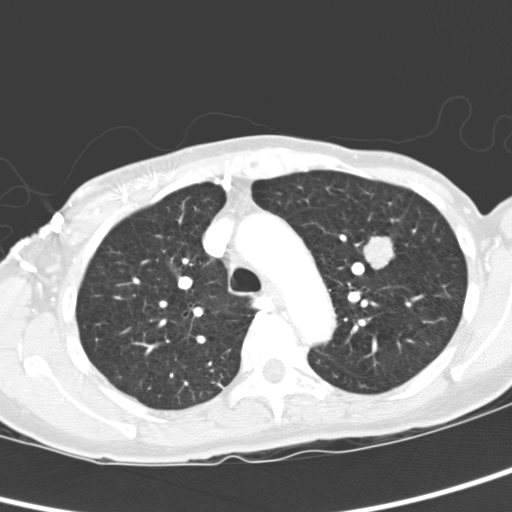
Axial chest CT slice 231 of 321 (counted from the lowest slice); 2.00 mm thick, image width 285 mm. Pulmonary nodule at left=361, top=235, right=395, bottom=271 (box = the union of the readers' outlines on this slice), outlined by all four readers; median longest diameter on this slice 19.8 mm (readers' outlines 18.9–20.8 mm). Ratings, median across the readers with their spread, for the whole nodule: texture 5/5 (solid), all four readers agreeing; margin 5/5 (circumscribed), all four readers agreeing; sphericity 4.5/5 at the median of four readers, spread 4/5 to 5/5 (round); calcification absent from all four readers; internal structure soft tissue, all four readers agreeing; subtlety 5/5, all four readers agreeing; malignancy likelihood 4/5 at the median of four readers, spread 2–5. Scale key (1–5): texture non-solid→solid, margin indistinct→circumscribed, sphericity linear→round, subtlety extremely subtle→obvious, malignancy likelihood highly unlikely→highly suspicious of cancer. Box edges are in pixels from the top-left corner of the image.
Scan settings: 120 kVp, D reconstruction kernel.